Axial slice 272 of 519 of a chest CT (slice 1 is the lowest), reconstructed with the STANDARD kernel at 120 kVp; 1.25 mm slice thickness and 330 mm image width.
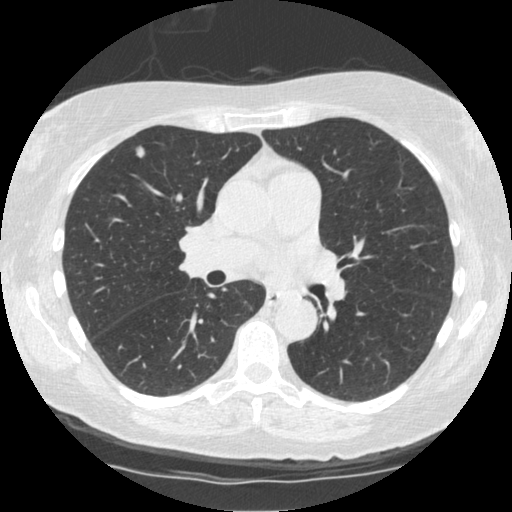
Pulmonary nodule outlined by all four readers; box left=134, top=145, right=146, bottom=159 (the union of the readers' outlines on this slice); longest diameter on this slice 8.6 mm on average over the four outlines (8.0–9.2 mm). The readers' prevailing ratings and who disagreed, for the whole nodule: texture 5/5 (solid) from all four readers; margin split among the readers: 4/5 (two), 5/5 (circumscribed) (two); sphericity 3/5 (ovoid) by two of four readers; the rest gave 4/5 (one), 5/5 (round) (one); calcification absent, all four readers agreeing; internal structure soft tissue, all four readers agreeing; subtlety 5/5 by three of four readers; the rest gave 4/5 (one); most readers (three of four) put malignancy likelihood at 3/5, others 2/5 (one). Scale key (1–5): texture non-solid→solid, margin indistinct→circumscribed, sphericity linear→round, subtlety extremely subtle→obvious, malignancy likelihood highly unlikely→highly suspicious of cancer. Box edges are in pixels from the top-left corner of the image.